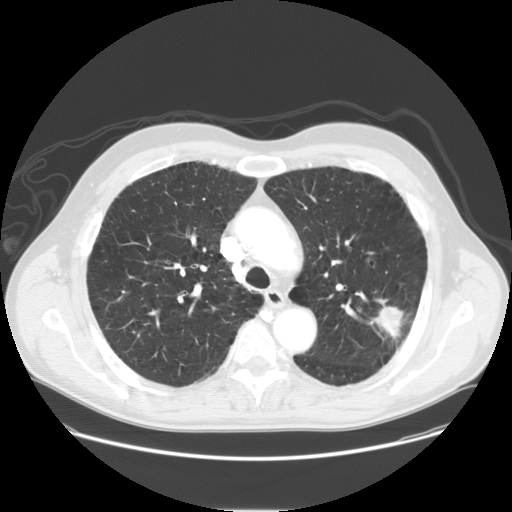
Axial slice 111 of 152 of a chest CT (slice 1 is the lowest), reconstructed with the STANDARD kernel at 120 kVp; 2.50 mm slice thickness and 400 mm image width.
Pulmonary nodule outlined by all four readers; box left=374, top=305, right=406, bottom=340 (the union of the readers' outlines on this slice); longest diameter on this slice 26.9 mm on average over the four outlines (26.0–28.3 mm). The readers' prevailing ratings and who disagreed, for the whole nodule: most readers (three of four) put texture at 5/5 (solid), others 4/5 (one); margin split among the readers: 3/5 (two), 4/5 (two); sphericity 5/5 (round) by two of four readers; the rest gave 3/5 (ovoid) (one), 4/5 (one); calcification absent, all four readers agreeing; internal structure soft tissue from all four readers; subtlety 5/5, all four readers agreeing; most readers (three of four) put malignancy likelihood at 5/5, others 4/5 (one). Scale key (1–5): texture non-solid→solid, margin indistinct→circumscribed, sphericity linear→round, subtlety extremely subtle→obvious, malignancy likelihood highly unlikely→highly suspicious of cancer. Box edges are in pixels from the top-left corner of the image.